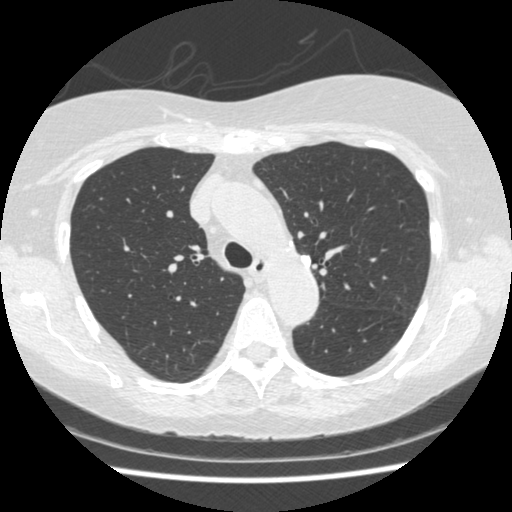
Slice 310/458 of a chest CT, counting up from the lowest; image width 320 mm, slice thickness 1.25 mm. Two pulmonary nodules on this slice, listed from the image's left to its right. (1) Pulmonary nodule, outlined by one of the four readers. Box on this slice left=289, top=241, right=293, bottom=247, that reader's outline on this slice; longest diameter on this slice 4.0 mm. That reader's ratings, for the whole nodule: texture 5/5 (solid); margin 5/5 (circumscribed); sphericity 4/5; calcification solid calcification; internal structure soft tissue; subtlety 4/5; malignancy likelihood 1/5. (2) Pulmonary nodule at left=301, top=255, right=311, bottom=268 (box = that reader's outline on this slice), outlined by one of the four readers; longest diameter on this slice 8.9 mm. That reader's ratings, for the whole nodule: texture 5/5 (solid); margin 5/5 (circumscribed); sphericity 5/5 (round); calcification solid calcification; internal structure soft tissue; subtlety 4/5; malignancy likelihood 1/5. Scale key (1–5): texture non-solid→solid, margin indistinct→circumscribed, sphericity linear→round, subtlety extremely subtle→obvious, malignancy likelihood highly unlikely→highly suspicious of cancer. Box edges are in pixels from the top-left corner of the image.
Tube voltage 120 kVp; convolution kernel STANDARD.